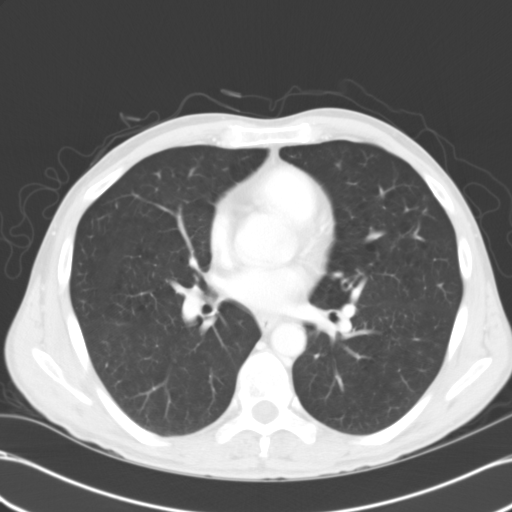
This is axial slice 101 of 137 (slice 1 is the lowest) of a chest CT; the image is 354 mm wide and the slice is 5.00 mm thick. The readers outlined no nodule of 3 mm or more on this slice.
Scan settings: 120 kVp, B31f reconstruction kernel.